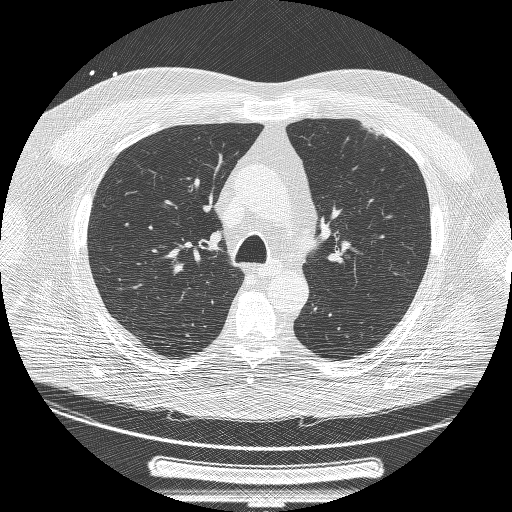
This is axial slice 155 of 239 (slice 1 is the lowest) of a chest CT; the image is 407 mm wide and the slice is 1.25 mm thick. Pulmonary nodule at left=362, top=124, right=380, bottom=135 (box = the union of the readers' outlines on this slice), outlined by two of the four readers; median longest diameter on this slice 15.8 mm (readers' outlines 15.3–16.4 mm). Median ratings and the readers' spread, for the whole nodule: median texture 4/5 (readers ranged 3/5 (part-solid) to 5/5 (solid)); median margin 2/5 (readers ranged 1/5 (indistinct) to 3/5); sphericity 2/5 at the median of two readers, spread 1/5 (linear) to 3/5 (ovoid); calcification absent, both readers agreeing; internal structure soft tissue from both readers; subtlety 5/5, both readers agreeing; malignancy likelihood 5/5 from both readers. Scale key (1–5): texture non-solid→solid, margin indistinct→circumscribed, sphericity linear→round, subtlety extremely subtle→obvious, malignancy likelihood highly unlikely→highly suspicious of cancer. Box edges are in pixels from the top-left corner of the image.
Scan settings: 120 kVp, BONE reconstruction kernel.